Axial chest CT slice 60 of 119 (counted from the lowest slice); tube voltage 120 kVp, convolution kernel STANDARD; slices 2.50 mm thick, image width 360 mm.
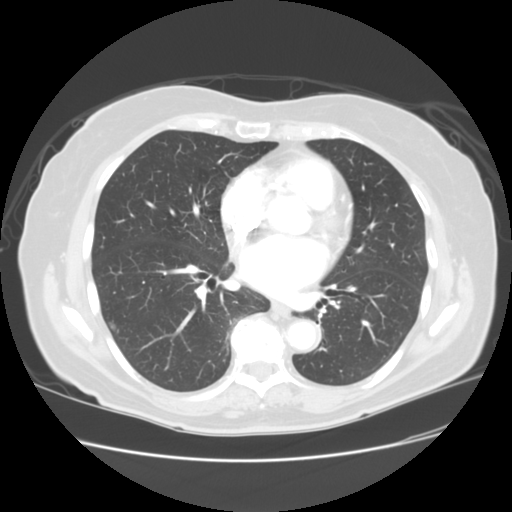
Pulmonary nodule outlined by all four readers; box left=109, top=322, right=116, bottom=331 (the union of the readers' outlines on this slice); longest diameter on this slice 1.6–6.9 mm across the four outlines. The readers' ratings, as ranges where they differ, for the whole nodule: texture 5/5 (solid) from all four readers; margin from 3/5 to 5/5 (circumscribed) across the four readers; sphericity from 3/5 (ovoid) to 5/5 (round) across the four readers; calcification absent from all four readers; internal structure soft tissue, all four readers agreeing; subtlety from 3/5 to 5/5 across the four readers; malignancy likelihood from 2/5 to 3/5 across the four readers. Scale key (1–5): texture non-solid→solid, margin indistinct→circumscribed, sphericity linear→round, subtlety extremely subtle→obvious, malignancy likelihood highly unlikely→highly suspicious of cancer. Box edges are in pixels from the top-left corner of the image.